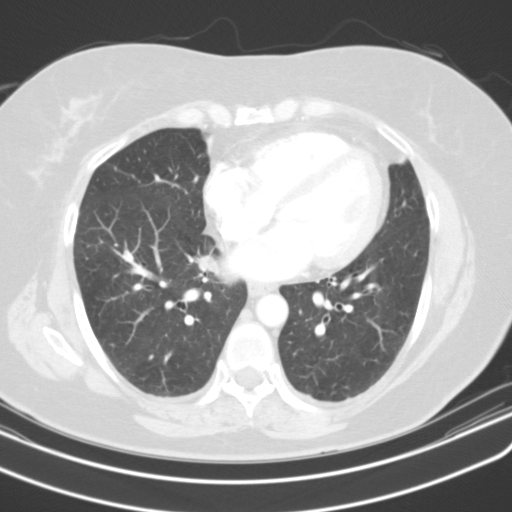
Chest CT, axial plane, 130 kVp, kernel B31s. Slice 66/122 from the bottom of the scan; thickness 3.00 mm; image width 342 mm.
Pulmonary nodule, outlined by two of the four readers. Box on this slice left=196, top=254, right=219, bottom=275, the union of the readers' outlines on this slice; longest diameter on this slice 16.9 mm on average over the two outlines (16.7–17.1 mm). Ratings, by the readers' most common answer with dissent counted, for the whole nodule: texture split among the readers: 4/5 (one), 5/5 (solid) (one); margin split among the readers: 1/5 (indistinct) (one), 4/5 (one); sphericity split among the readers: 2/5 (one), 4/5 (one); calcification absent from both readers; internal structure soft tissue, both readers agreeing; subtlety split among the readers: 2/5 (one), 4/5 (one); malignancy likelihood split among the readers: 2/5 (one), 5/5 (one). Scale key (1–5): texture non-solid→solid, margin indistinct→circumscribed, sphericity linear→round, subtlety extremely subtle→obvious, malignancy likelihood highly unlikely→highly suspicious of cancer. Box edges are in pixels from the top-left corner of the image.